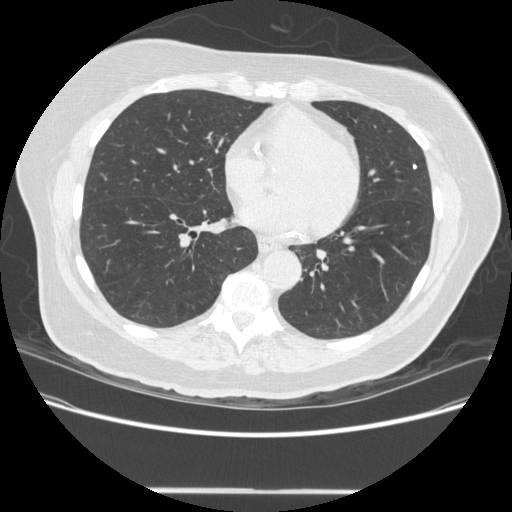
Axial slice 187 of 481 of a chest CT (slice 1 is the lowest), reconstructed with the STANDARD kernel at 120 kVp; 1.25 mm slice thickness and 380 mm image width.
Pulmonary nodule, outlined by two of the four readers. Box on this slice left=412, top=164, right=417, bottom=169, the union of the readers' outlines on this slice; median longest diameter on this slice 4.2 mm (readers' outlines 4.0–4.3 mm). Ratings, median across the readers with their spread, for the whole nodule: texture 5/5 (solid) from both readers; median margin 4.5/5 (readers ranged 4/5 to 5/5 (circumscribed)); median sphericity 4.5/5 (readers ranged 4/5 to 5/5 (round)); calcification split among the readers: solid calcification (one), absent (one); internal structure soft tissue from both readers; median subtlety 4/5 (readers ranged 3–5); median malignancy likelihood 1.5/5 (readers ranged 1–2). Scale key (1–5): texture non-solid→solid, margin indistinct→circumscribed, sphericity linear→round, subtlety extremely subtle→obvious, malignancy likelihood highly unlikely→highly suspicious of cancer. Box edges are in pixels from the top-left corner of the image.